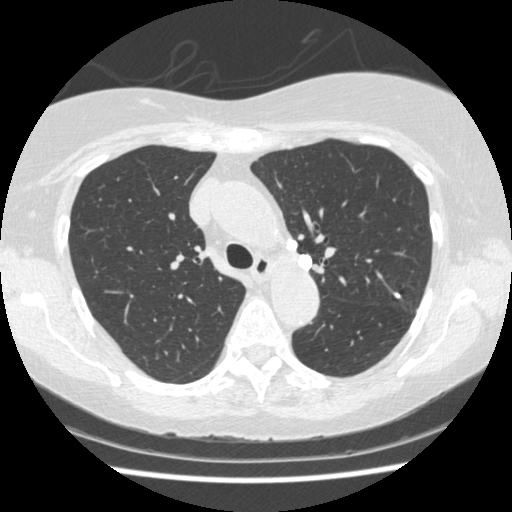
Axial chest CT slice 305 of 458 (counted from the lowest slice); 1.25 mm thick, image width 320 mm. Three pulmonary nodules on this slice, listed from the image's left to its right. (1) Pulmonary nodule, outlined by one of the four readers. Box on this slice left=285, top=238, right=298, bottom=252, that reader's outline on this slice; longest diameter on this slice 9.5 mm. That reader's ratings, for the whole nodule: texture 5/5 (solid); margin 5/5 (circumscribed); sphericity 4/5; calcification solid calcification; internal structure soft tissue; subtlety 4/5; malignancy likelihood 1/5. (2) Pulmonary nodule outlined by one of the four readers; box left=298, top=254, right=313, bottom=271 (that reader's outline on this slice); longest diameter on this slice 11.5 mm. Ratings by that reader, for the whole nodule: texture 5/5 (solid); margin 5/5 (circumscribed); sphericity 5/5 (round); calcification solid calcification; internal structure soft tissue; subtlety 4/5; malignancy likelihood 1/5. (3) Pulmonary nodule outlined by all four readers; box left=393, top=292, right=401, bottom=299 (the union of the readers' outlines on this slice); median longest diameter on this slice 5.6 mm (readers' outlines 4.4–6.2 mm). Median ratings and the readers' spread, for the whole nodule: texture 5/5 (solid) at the median of four readers, spread 4/5 to 5/5 (solid); median margin 5/5 (circumscribed) (readers ranged 4/5 to 5/5 (circumscribed)); sphericity 3.5/5 at the median of four readers, spread 3/5 (ovoid) to 4/5; calcification: solid calcification (two), central calcification (one), absent (one); internal structure soft tissue from all four readers; median subtlety 4.5/5 (readers ranged 4–5); median malignancy likelihood 1/5 (readers ranged 1–3). Scale key (1–5): texture non-solid→solid, margin indistinct→circumscribed, sphericity linear→round, subtlety extremely subtle→obvious, malignancy likelihood highly unlikely→highly suspicious of cancer. Box edges are in pixels from the top-left corner of the image.
Scan settings: 120 kVp, STANDARD reconstruction kernel.